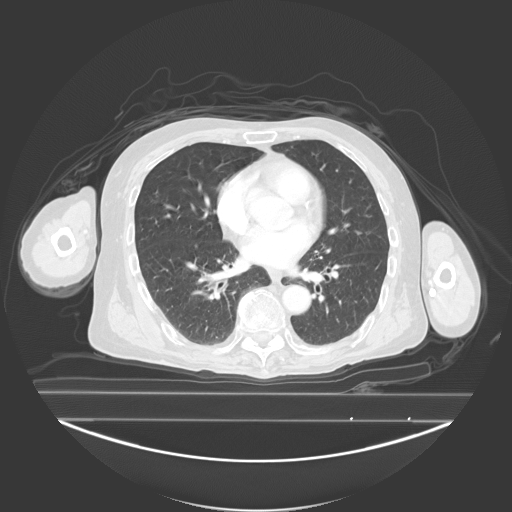
Axial slice 108 of 278 of a chest CT (slice 1 is the lowest), reconstructed with the B40s kernel at 130 kVp; 3.00 mm slice thickness and 500 mm image width.
Pulmonary nodule outlined by three of the four readers; box left=194, top=244, right=198, bottom=248 (the union of the readers' outlines on this slice); longest diameter on this slice 3.7 mm on average over the three outlines (2.8–4.9 mm). The readers' prevailing ratings and who disagreed, for the whole nodule: texture split among the readers: 1/5 (non-solid) (one), 3/5 (part-solid) (one), 5/5 (solid) (one); margin split among the readers: 3/5 (one), 4/5 (one), 5/5 (circumscribed) (one); sphericity 5/5 (round) from all three readers; calcification absent, all three readers agreeing; internal structure soft tissue, all three readers agreeing; subtlety split among the readers: 2/5 (one), 3/5 (one), 4/5 (one); malignancy likelihood 2/5 by two of three readers; the rest gave 3/5 (one). Scale key (1–5): texture non-solid→solid, margin indistinct→circumscribed, sphericity linear→round, subtlety extremely subtle→obvious, malignancy likelihood highly unlikely→highly suspicious of cancer. Box edges are in pixels from the top-left corner of the image.